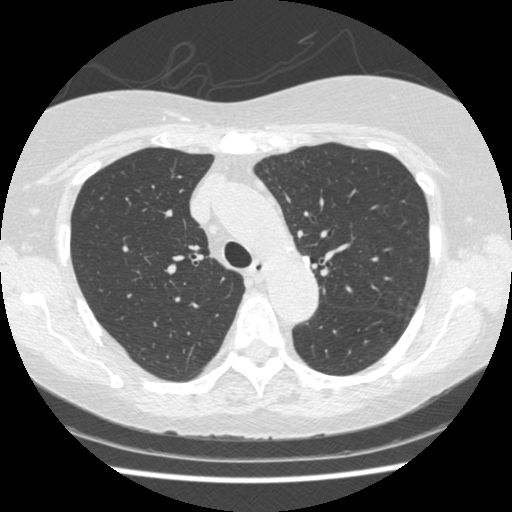
Axial chest CT slice 312 of 458 (counted from the lowest slice); tube voltage 120 kVp, convolution kernel STANDARD; slices 1.25 mm thick, image width 320 mm.
Pulmonary nodule, outlined by one of the four readers. Box on this slice left=303, top=256, right=310, bottom=265, that reader's outline on this slice; longest diameter on this slice 6.4 mm. Ratings by that reader, for the whole nodule: texture 5/5 (solid); margin 5/5 (circumscribed); sphericity 5/5 (round); calcification solid calcification; internal structure soft tissue; subtlety 4/5; malignancy likelihood 1/5. Scale key (1–5): texture non-solid→solid, margin indistinct→circumscribed, sphericity linear→round, subtlety extremely subtle→obvious, malignancy likelihood highly unlikely→highly suspicious of cancer. Box edges are in pixels from the top-left corner of the image.